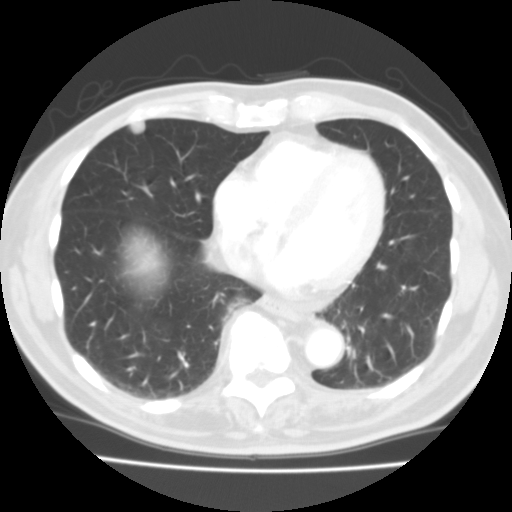
Slice 58/119 of a chest CT, counting up from the lowest; image width 311 mm, slice thickness 3.00 mm. Pulmonary nodule at left=128, top=121, right=146, bottom=135 (box = the union of the readers' outlines on this slice), outlined by all four readers; longest diameter on this slice 10.6 mm on average over the four outlines (9.6–11.5 mm). Ratings, by the readers' most common answer with dissent counted, for the whole nodule: texture 5/5 (solid), all four readers agreeing; margin 5/5 (circumscribed) from all four readers; sphericity 4/5 by two of four readers; the rest gave 2/5 (one), 3/5 (ovoid) (one); calcification absent, all four readers agreeing; internal structure soft tissue, all four readers agreeing; subtlety 5/5, all four readers agreeing; malignancy likelihood 4/5 by two of four readers; the rest gave 2/5 (one), 3/5 (one). Scale key (1–5): texture non-solid→solid, margin indistinct→circumscribed, sphericity linear→round, subtlety extremely subtle→obvious, malignancy likelihood highly unlikely→highly suspicious of cancer. Box edges are in pixels from the top-left corner of the image.
Acquired at 135 kVp and reconstructed with the FC01 kernel.